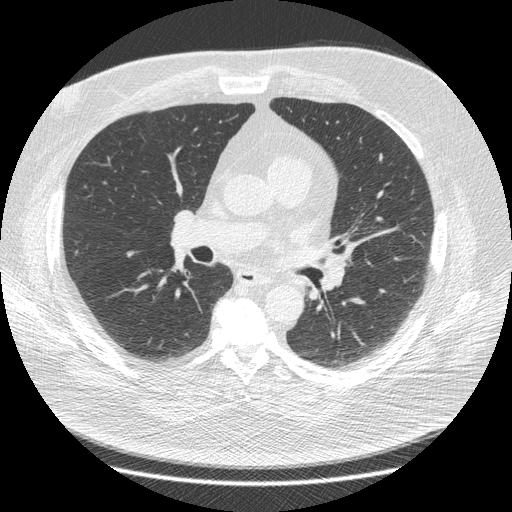
This is axial slice 227 of 426 (slice 1 is the lowest) of a chest CT; the image is 380 mm wide and the slice is 1.25 mm thick. Pulmonary nodule, outlined by two of the four readers. Box on this slice left=126, top=251, right=134, bottom=257, the union of the readers' outlines on this slice; median longest diameter on this slice 6.1 mm (readers' outlines 5.4–6.8 mm). Ratings, median across the readers with their spread, for the whole nodule: texture 5/5 (solid) from both readers; median margin 4.5/5 (readers ranged 4/5 to 5/5 (circumscribed)); sphericity 3/5 (ovoid) from both readers; calcification absent from both readers; internal structure soft tissue, both readers agreeing; subtlety 3/5 from both readers; malignancy likelihood 2/5, both readers agreeing. Scale key (1–5): texture non-solid→solid, margin indistinct→circumscribed, sphericity linear→round, subtlety extremely subtle→obvious, malignancy likelihood highly unlikely→highly suspicious of cancer. Box edges are in pixels from the top-left corner of the image.
Scan settings: 120 kVp, STANDARD reconstruction kernel.